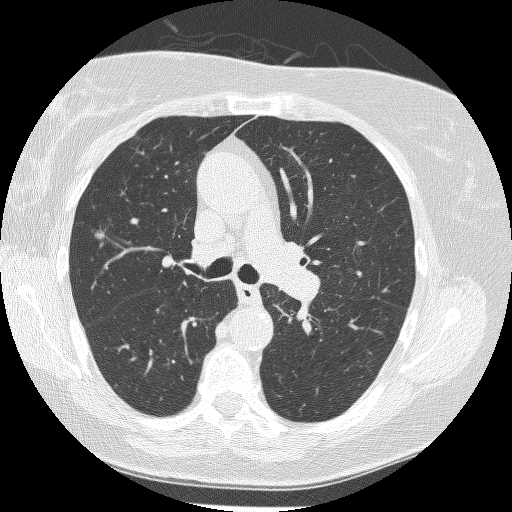
One axial slice (159 of 240, counting up from the lowest) of a chest CT acquired at 120 kVp with the BONE kernel; the image is 309 mm wide and the slice is 1.25 mm thick.
Pulmonary nodule, outlined by two of the four readers. Box on this slice left=94, top=230, right=105, bottom=239, the union of the readers' outlines on this slice; longest diameter on this slice 6.5–7.1 mm across the two outlines. Ratings across the readers, for the whole nodule: texture from 4/5 to 5/5 (solid) across the two readers; margin from 3/5 to 5/5 (circumscribed) across the two readers; sphericity from 3/5 (ovoid) to 4/5 across the two readers; calcification absent from both readers; internal structure soft tissue, both readers agreeing; subtlety 3–4/5 (the readers disagree); malignancy likelihood 2–4/5 (the readers disagree). Scale key (1–5): texture non-solid→solid, margin indistinct→circumscribed, sphericity linear→round, subtlety extremely subtle→obvious, malignancy likelihood highly unlikely→highly suspicious of cancer. Box edges are in pixels from the top-left corner of the image.